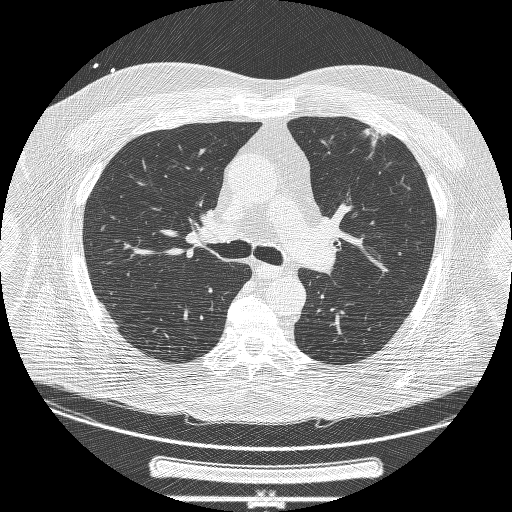
Axial chest CT slice 145 of 239 (counted from the lowest slice); tube voltage 120 kVp, convolution kernel BONE; slices 1.25 mm thick, image width 407 mm.
Pulmonary nodule at left=362, top=126, right=386, bottom=147 (box = the union of the readers' outlines on this slice), outlined by two of the four readers; the two outlines give a longest diameter on this slice between 16.1 and 19.5 mm. Ratings across the readers, for the whole nodule: texture from 3/5 (part-solid) to 5/5 (solid) across the two readers; margin from 1/5 (indistinct) to 3/5 across the two readers; sphericity from 1/5 (linear) to 3/5 (ovoid) across the two readers; calcification absent from both readers; internal structure soft tissue, both readers agreeing; subtlety 5/5, both readers agreeing; malignancy likelihood 5/5, both readers agreeing. Scale key (1–5): texture non-solid→solid, margin indistinct→circumscribed, sphericity linear→round, subtlety extremely subtle→obvious, malignancy likelihood highly unlikely→highly suspicious of cancer. Box edges are in pixels from the top-left corner of the image.